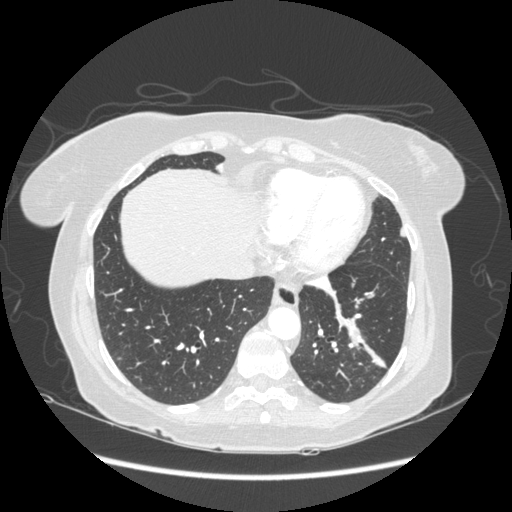
Slice 68/230 of a chest CT, counting up from the lowest; image width 380 mm, slice thickness 1.25 mm. Pulmonary nodule at left=367, top=347, right=386, bottom=367 (box = the one reader's outline on this slice), outlined by all four readers, one of them on this slice; longest diameter on this slice 19.9 mm. The readers' prevailing ratings and who disagreed, for the whole nodule: texture 5/5 (solid), all four readers agreeing; margin 4/5 by two of four readers; the rest gave 3/5 (one), 5/5 (circumscribed) (one); most readers (three of four) put sphericity at 3/5 (ovoid), others 5/5 (round) (one); calcification absent from all four readers; internal structure soft tissue from all four readers; subtlety 5/5, all four readers agreeing; malignancy likelihood 5/5 by three of four readers; the rest gave 3/5 (one). Scale key (1–5): texture non-solid→solid, margin indistinct→circumscribed, sphericity linear→round, subtlety extremely subtle→obvious, malignancy likelihood highly unlikely→highly suspicious of cancer. Box edges are in pixels from the top-left corner of the image.
Tube voltage 120 kVp; convolution kernel STANDARD.